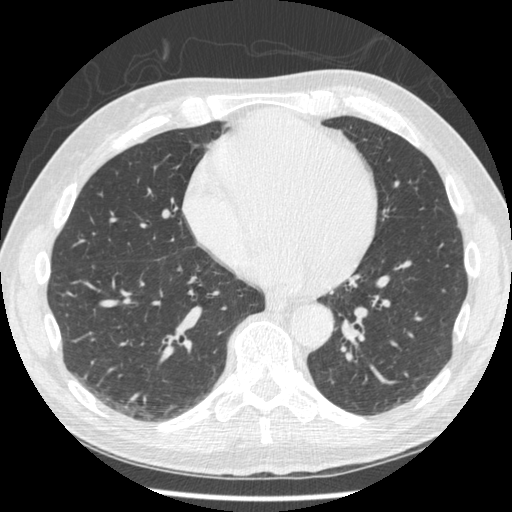
Chest CT, axial plane, 120 kVp, kernel STANDARD. Slice 173/481 from the bottom of the scan; thickness 1.25 mm; image width 340 mm.
No nodule of 3 mm or larger was outlined by any of the four readers on this slice.